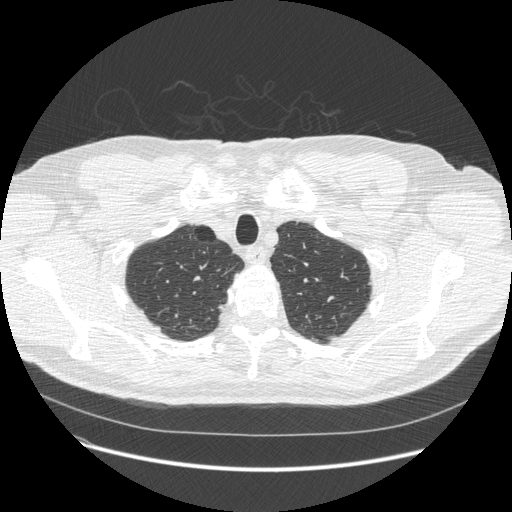
Axial slice 461 of 541 of a chest CT (slice 1 is the lowest), reconstructed with the STANDARD kernel at 120 kVp; 1.25 mm slice thickness and 400 mm image width.
Pulmonary nodule outlined by one of the four readers; box left=155, top=327, right=161, bottom=332 (that reader's outline on this slice); longest diameter on this slice 6.1 mm. That reader's ratings, for the whole nodule: texture 5/5 (solid); margin 5/5 (circumscribed); sphericity 4/5; calcification absent; internal structure soft tissue; subtlety 5/5; malignancy likelihood 3/5. Scale key (1–5): texture non-solid→solid, margin indistinct→circumscribed, sphericity linear→round, subtlety extremely subtle→obvious, malignancy likelihood highly unlikely→highly suspicious of cancer. Box edges are in pixels from the top-left corner of the image.